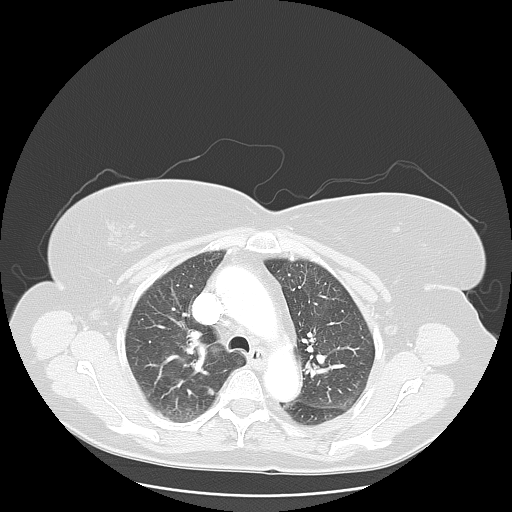
This is axial slice 83 of 119 (slice 1 is the lowest) of a chest CT; the image is 400 mm wide and the slice is 2.50 mm thick. Pulmonary nodule, outlined by all four readers. Box on this slice left=207, top=388, right=215, bottom=395, the union of the readers' outlines on this slice; longest diameter on this slice 6.1–7.2 mm across the four outlines. Ratings across the readers, for the whole nodule: texture from 4/5 to 5/5 (solid) across the four readers; margin from 3/5 to 5/5 (circumscribed) across the four readers; sphericity from 2/5 to 4/5 across the four readers; calcification absent from all four readers; internal structure soft tissue from all four readers; subtlety rated between 2 and 3 out of 5 by the four readers; malignancy likelihood rated between 2 and 3 out of 5 by the four readers. Scale key (1–5): texture non-solid→solid, margin indistinct→circumscribed, sphericity linear→round, subtlety extremely subtle→obvious, malignancy likelihood highly unlikely→highly suspicious of cancer. Box edges are in pixels from the top-left corner of the image.
Tube voltage 120 kVp; convolution kernel LUNG.